Axial slice 66 of 183 of a chest CT (slice 1 is the lowest), reconstructed with the FC03 kernel at 135 kVp; 2.00 mm slice thickness and 484 mm image width.
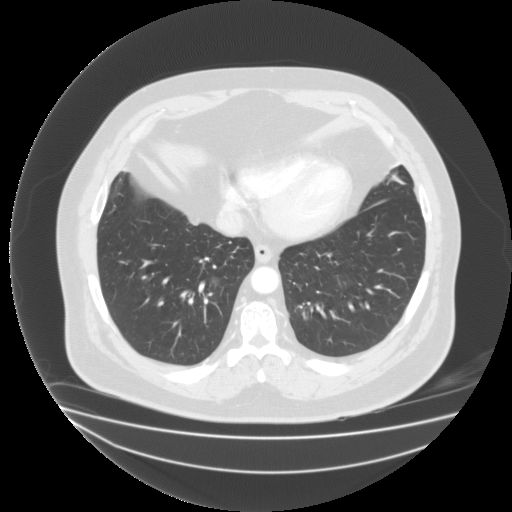
Pulmonary nodule at left=209, top=277, right=219, bottom=288 (box = the union of the readers' outlines on this slice), outlined by two of the four readers; longest diameter on this slice 11.3 mm on average over the two outlines (10.7–11.9 mm). The readers' prevailing ratings and who disagreed, for the whole nodule: texture split among the readers: 1/5 (non-solid) (one), 2/5 (one); margin 2/5, both readers agreeing; sphericity split among the readers: 3/5 (ovoid) (one), 4/5 (one); calcification absent, both readers agreeing; internal structure split among the readers: soft tissue (one), fluid (one); subtlety split among the readers: 2/5 (one), 4/5 (one); malignancy likelihood 3/5, both readers agreeing. Scale key (1–5): texture non-solid→solid, margin indistinct→circumscribed, sphericity linear→round, subtlety extremely subtle→obvious, malignancy likelihood highly unlikely→highly suspicious of cancer. Box edges are in pixels from the top-left corner of the image.